Chest CT, axial plane, 120 kVp, kernel B30f. Slice 135/558 from the bottom of the scan; thickness 0.75 mm; image width 332 mm.
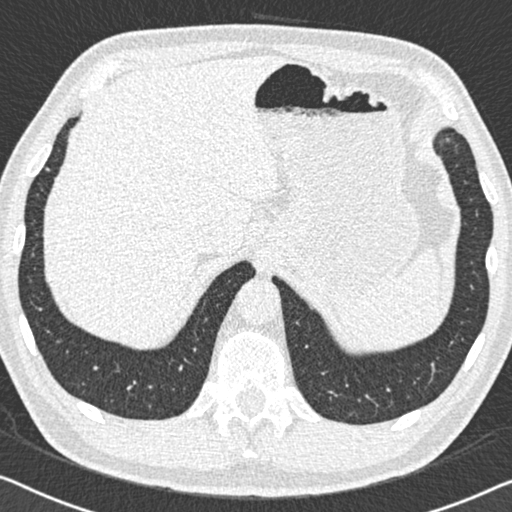
Pulmonary nodule at left=45, top=167, right=51, bottom=172 (box = the union of the readers' outlines on this slice), outlined by two of the four readers; longest diameter on this slice 3.6 mm on average over the two outlines (2.8–4.3 mm). The readers' prevailing ratings and who disagreed, for the whole nodule: texture split among the readers: 4/5 (one), 5/5 (solid) (one); margin 4/5 from both readers; sphericity split among the readers: 2/5 (one), 3/5 (ovoid) (one); calcification absent, both readers agreeing; internal structure soft tissue from both readers; subtlety split among the readers: 2/5 (one), 5/5 (one); malignancy likelihood split among the readers: 2/5 (one), 3/5 (one). Scale key (1–5): texture non-solid→solid, margin indistinct→circumscribed, sphericity linear→round, subtlety extremely subtle→obvious, malignancy likelihood highly unlikely→highly suspicious of cancer. Box edges are in pixels from the top-left corner of the image.